Axial chest CT slice 298 of 465 (counted from the lowest slice); tube voltage 120 kVp, convolution kernel STANDARD; slices 1.25 mm thick, image width 300 mm.
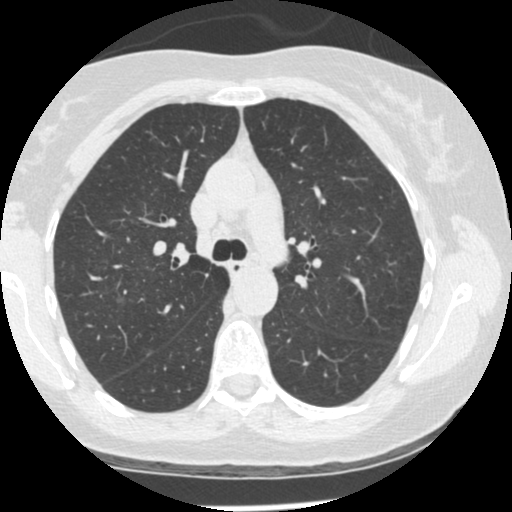
Pulmonary nodule outlined by one of the four readers; box left=116, top=297, right=126, bottom=304 (that reader's outline on this slice); longest diameter on this slice 6.3 mm. That reader's ratings, for the whole nodule: texture 1/5 (non-solid); margin 1/5 (indistinct); sphericity 3/5 (ovoid); calcification absent; internal structure soft tissue; subtlety 5/5; malignancy likelihood 3/5. Scale key (1–5): texture non-solid→solid, margin indistinct→circumscribed, sphericity linear→round, subtlety extremely subtle→obvious, malignancy likelihood highly unlikely→highly suspicious of cancer. Box edges are in pixels from the top-left corner of the image.